Axial chest CT slice 221 of 425 (counted from the lowest slice); tube voltage 120 kVp, convolution kernel B30f; slices 0.75 mm thick, image width 276 mm.
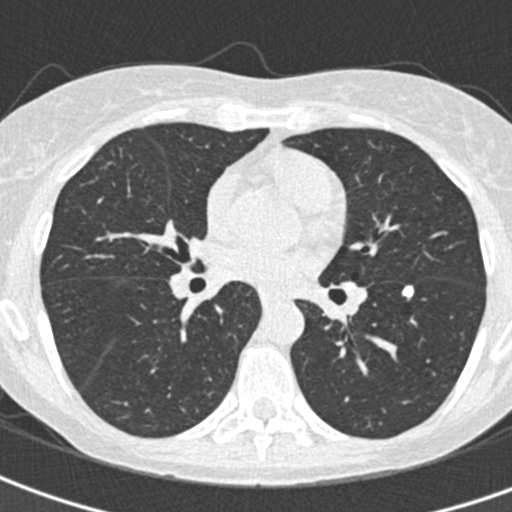
Pulmonary nodule, outlined by all four readers. Box on this slice left=402, top=286, right=414, bottom=300, the union of the readers' outlines on this slice; longest diameter on this slice 7.4 mm on average over the four outlines (6.6–7.8 mm). Ratings, by the readers' most common answer with dissent counted, for the whole nodule: texture 5/5 (solid) from all four readers; margin 5/5 (circumscribed) from all four readers; sphericity 5/5 (round) by two of four readers; the rest gave 2/5 (one), 3/5 (ovoid) (one); calcification solid calcification, all four readers agreeing; internal structure soft tissue, all four readers agreeing; subtlety 5/5 from all four readers; malignancy likelihood 1/5 from all four readers. Scale key (1–5): texture non-solid→solid, margin indistinct→circumscribed, sphericity linear→round, subtlety extremely subtle→obvious, malignancy likelihood highly unlikely→highly suspicious of cancer. Box edges are in pixels from the top-left corner of the image.